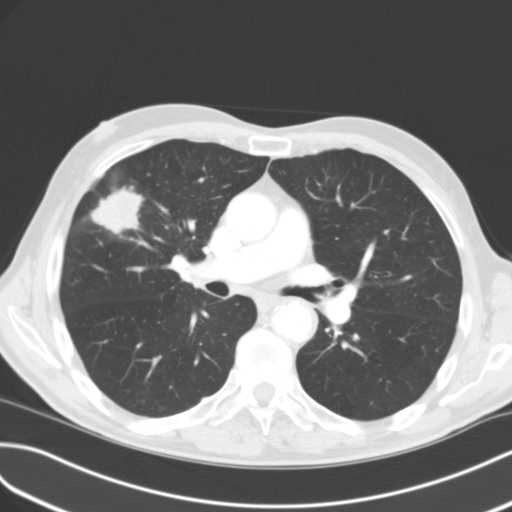
Axial chest CT slice 65 of 114 (counted from the lowest slice); tube voltage 120 kVp, convolution kernel B31f; slices 3.00 mm thick, image width 353 mm.
Pulmonary nodule at left=89, top=185, right=147, bottom=236 (box = the union of the readers' outlines on this slice), outlined by all four readers; the four outlines give a longest diameter on this slice between 39.3 and 42.8 mm. Ratings across the readers, for the whole nodule: texture from 4/5 to 5/5 (solid) across the four readers; margin from 3/5 to 5/5 (circumscribed) across the four readers; sphericity from 3/5 (ovoid) to 4/5 across the four readers; calcification absent, all four readers agreeing; internal structure soft tissue from all four readers; subtlety 5/5, all four readers agreeing; malignancy likelihood from 3/5 to 5/5 across the four readers. Scale key (1–5): texture non-solid→solid, margin indistinct→circumscribed, sphericity linear→round, subtlety extremely subtle→obvious, malignancy likelihood highly unlikely→highly suspicious of cancer. Box edges are in pixels from the top-left corner of the image.